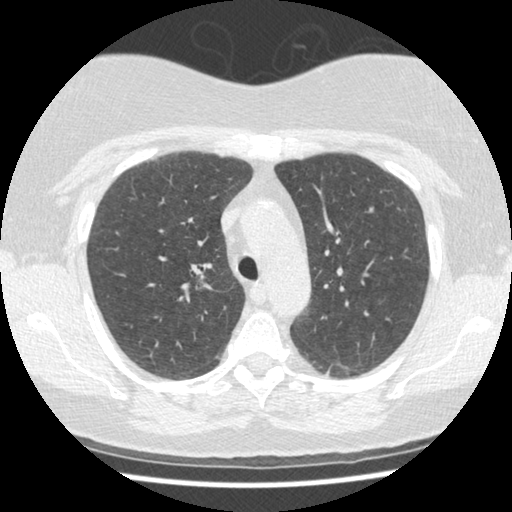
One axial slice (288 of 401, counting up from the lowest) of a chest CT acquired at 120 kVp with the STANDARD kernel; the image is 320 mm wide and the slice is 1.25 mm thick.
Pulmonary nodule at left=368, top=206, right=374, bottom=213 (box = the union of the readers' outlines on this slice), outlined by all four readers; the four outlines give a longest diameter on this slice between 3.1 and 5.3 mm. Ratings across the readers, for the whole nodule: texture 5/5 (solid) from all four readers; margin from 3/5 to 5/5 (circumscribed) across the four readers; sphericity from 2/5 to 4/5 across the four readers; calcification absent, all four readers agreeing; internal structure soft tissue from all four readers; subtlety rated between 2 and 4 out of 5 by the four readers; malignancy likelihood rated between 2 and 3 out of 5 by the four readers. Scale key (1–5): texture non-solid→solid, margin indistinct→circumscribed, sphericity linear→round, subtlety extremely subtle→obvious, malignancy likelihood highly unlikely→highly suspicious of cancer. Box edges are in pixels from the top-left corner of the image.